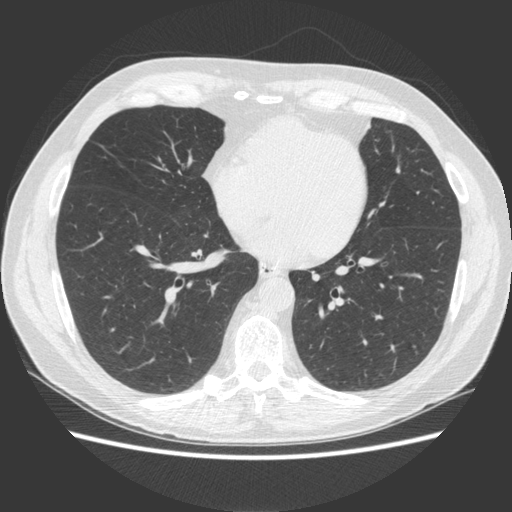
One axial slice (195 of 500, counting up from the lowest) of a chest CT acquired at 120 kVp with the STANDARD kernel; the image is 360 mm wide and the slice is 1.25 mm thick.
Pulmonary nodule outlined by three of the four readers, two of them on this slice; box left=410, top=344, right=417, bottom=348 (the union of the readers' outlines on this slice); median longest diameter on this slice 3.3 mm (readers' outlines 1.0–5.7 mm). Median ratings and the readers' spread, for the whole nodule: median texture 5/5 (solid) (readers ranged 4/5 to 5/5 (solid)); median margin 4/5 (readers ranged 4/5 to 5/5 (circumscribed)); sphericity 4/5 at the median of three readers, spread 3/5 (ovoid) to 5/5 (round); calcification absent, all three readers agreeing; internal structure soft tissue from all three readers; subtlety 4/5 at the median of three readers, spread 4–5; median malignancy likelihood 2/5 (readers ranged 2–4). Scale key (1–5): texture non-solid→solid, margin indistinct→circumscribed, sphericity linear→round, subtlety extremely subtle→obvious, malignancy likelihood highly unlikely→highly suspicious of cancer. Box edges are in pixels from the top-left corner of the image.